Axial slice 48 of 111 of a chest CT (slice 1 is the lowest), reconstructed with the FC01 kernel at 135 kVp; 3.00 mm slice thickness and 385 mm image width.
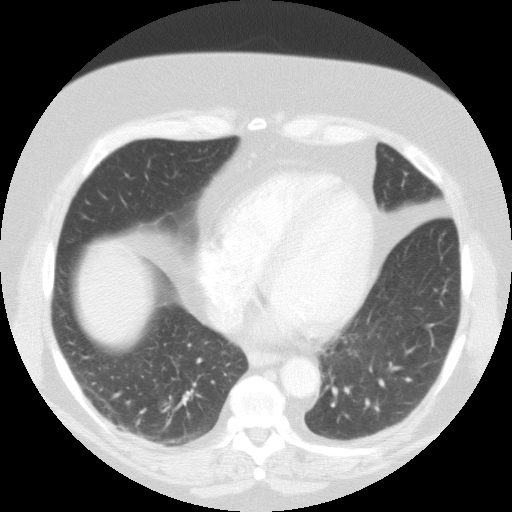
Pulmonary nodule at left=159, top=398, right=169, bottom=407 (box = the union of the readers' outlines on this slice), outlined by all four readers, two of them on this slice; the two outlines give a longest diameter on this slice between 4.4 and 7.7 mm. Ratings across the readers, for the whole nodule: texture 5/5 (solid) from all four readers; margin 5/5 (circumscribed), all four readers agreeing; sphericity 5/5 (round) from all four readers; calcification absent from all four readers; internal structure soft tissue from all four readers; subtlety 3–5/5 (the readers disagree); malignancy likelihood rated between 2 and 5 out of 5 by the four readers. Scale key (1–5): texture non-solid→solid, margin indistinct→circumscribed, sphericity linear→round, subtlety extremely subtle→obvious, malignancy likelihood highly unlikely→highly suspicious of cancer. Box edges are in pixels from the top-left corner of the image.